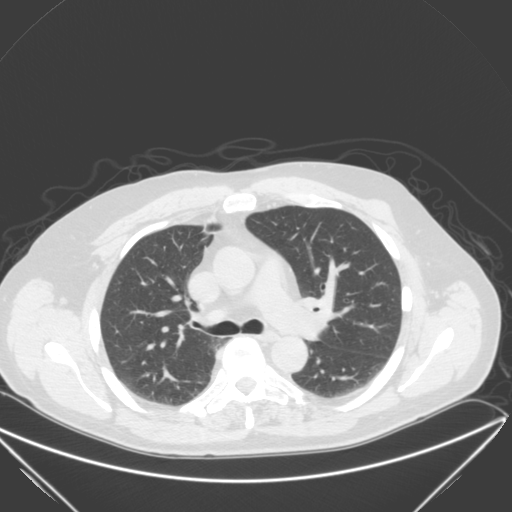
Chest CT, axial plane, 120 kVp, kernel B. Slice 169/280 from the bottom of the scan; thickness 2.00 mm; image width 412 mm.
No nodule 3 mm or larger was outlined here by any reader.